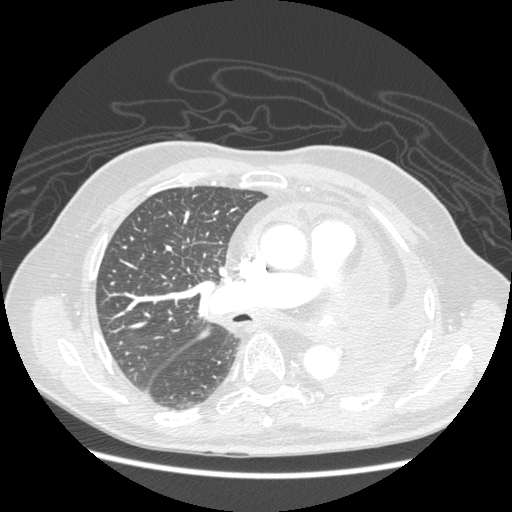
One axial slice (132 of 214, counting up from the lowest) of a chest CT acquired at 120 kVp with the STANDARD kernel; the image is 360 mm wide and the slice is 1.25 mm thick.
No nodule of 3 mm or larger was outlined by any of the four readers on this slice.